Axial chest CT slice 152 of 481 (counted from the lowest slice); tube voltage 120 kVp, convolution kernel STANDARD; slices 1.25 mm thick, image width 300 mm.
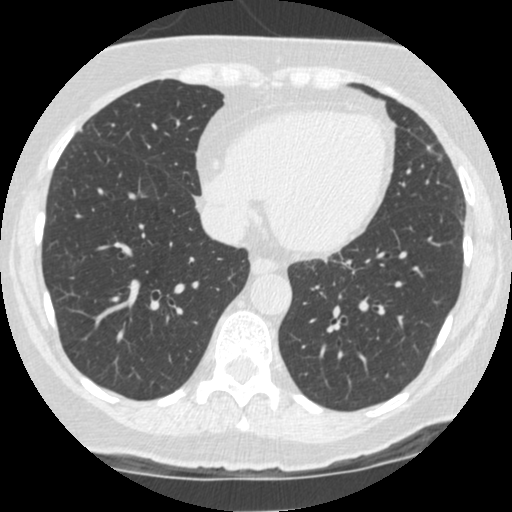
Pulmonary nodule, outlined by all four readers, two of them on this slice. Box on this slice left=427, top=144, right=433, bottom=152, the union of the readers' outlines on this slice; longest diameter on this slice 3.8–5.4 mm across the two outlines. The readers' ratings, as ranges where they differ, for the whole nodule: texture 5/5 (solid), all four readers agreeing; margin from 4/5 to 5/5 (circumscribed) across the four readers; sphericity from 4/5 to 5/5 (round) across the four readers; calcification absent from all four readers; internal structure soft tissue from all four readers; subtlety from 4/5 to 5/5 across the four readers; malignancy likelihood from 2/5 to 5/5 across the four readers. Scale key (1–5): texture non-solid→solid, margin indistinct→circumscribed, sphericity linear→round, subtlety extremely subtle→obvious, malignancy likelihood highly unlikely→highly suspicious of cancer. Box edges are in pixels from the top-left corner of the image.